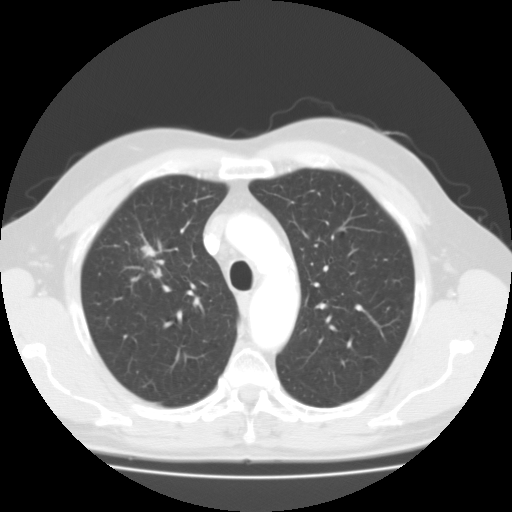
Axial chest CT slice 83 of 109 (counted from the lowest slice); tube voltage 135 kVp, convolution kernel FC01; slices 3.00 mm thick, image width 369 mm.
Pulmonary nodule at left=141, top=246, right=155, bottom=257 (box = the union of the readers' outlines on this slice), outlined by three of the four readers; longest diameter on this slice 6.1–11.6 mm across the three outlines. Ratings across the readers, for the whole nodule: texture from 4/5 to 5/5 (solid) across the three readers; margin from 1/5 (indistinct) to 4/5 across the three readers; sphericity from 2/5 to 3/5 (ovoid) across the three readers; calcification absent from all three readers; internal structure soft tissue from all three readers; subtlety 5/5 from all three readers; malignancy likelihood 3–5/5 (the readers disagree). Scale key (1–5): texture non-solid→solid, margin indistinct→circumscribed, sphericity linear→round, subtlety extremely subtle→obvious, malignancy likelihood highly unlikely→highly suspicious of cancer. Box edges are in pixels from the top-left corner of the image.